Axial chest CT slice 133 of 300 (counted from the lowest slice); tube voltage 120 kVp, convolution kernel D; slices 1.00 mm thick, image width 311 mm.
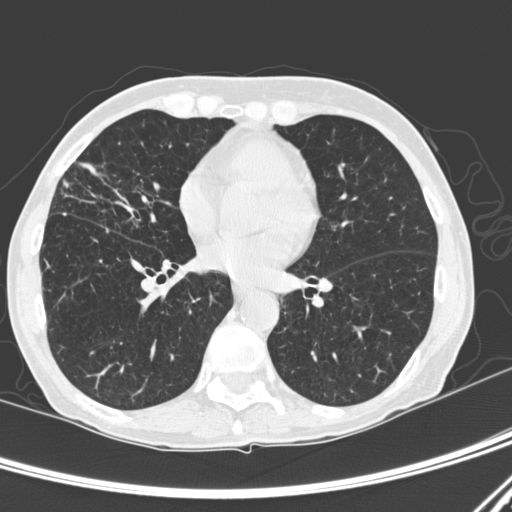
Pulmonary nodule, outlined by one of the four readers. Box on this slice left=63, top=213, right=66, bottom=216, that reader's outline on this slice; longest diameter on this slice 2.6 mm. That reader's ratings, for the whole nodule: texture 5/5 (solid); margin 5/5 (circumscribed); sphericity 5/5 (round); calcification absent; internal structure soft tissue; subtlety 5/5; malignancy likelihood 2/5. Scale key (1–5): texture non-solid→solid, margin indistinct→circumscribed, sphericity linear→round, subtlety extremely subtle→obvious, malignancy likelihood highly unlikely→highly suspicious of cancer. Box edges are in pixels from the top-left corner of the image.